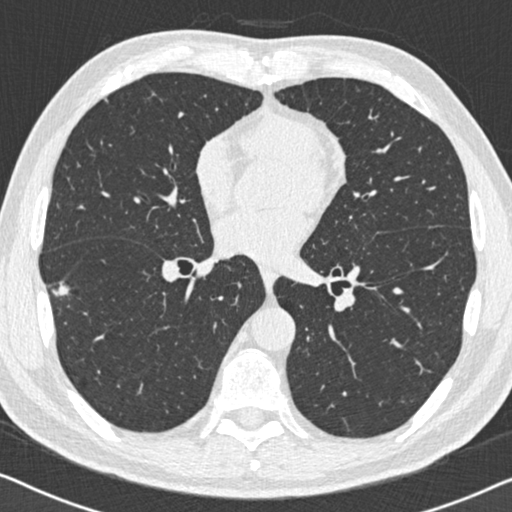
One axial slice (295 of 558, counting up from the lowest) of a chest CT acquired at 120 kVp with the B30f kernel; the image is 332 mm wide and the slice is 0.75 mm thick.
Pulmonary nodule, outlined by all four readers. Box on this slice left=50, top=281, right=72, bottom=301, the union of the readers' outlines on this slice; the four outlines give a longest diameter on this slice between 10.1 and 14.4 mm. Ratings across the readers, for the whole nodule: texture from 3/5 (part-solid) to 5/5 (solid) across the four readers; margin from 1/5 (indistinct) to 4/5 across the four readers; sphericity from 2/5 to 4/5 across the four readers; calcification absent from all four readers; internal structure soft tissue from all four readers; subtlety 4–5/5 (the readers disagree); malignancy likelihood 4–5/5 (the readers disagree). Scale key (1–5): texture non-solid→solid, margin indistinct→circumscribed, sphericity linear→round, subtlety extremely subtle→obvious, malignancy likelihood highly unlikely→highly suspicious of cancer. Box edges are in pixels from the top-left corner of the image.